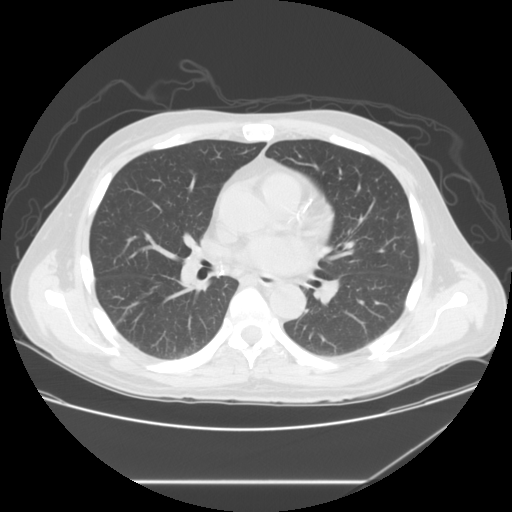
Axial slice 81 of 133 of a chest CT (slice 1 is the lowest), reconstructed with the STANDARD kernel at 120 kVp; 2.50 mm slice thickness and 400 mm image width.
No nodule of 3 mm or larger was outlined by any of the four readers on this slice.